One axial slice (202 of 487, counting up from the lowest) of a chest CT acquired at 120 kVp with the STANDARD kernel; the image is 300 mm wide and the slice is 1.25 mm thick.
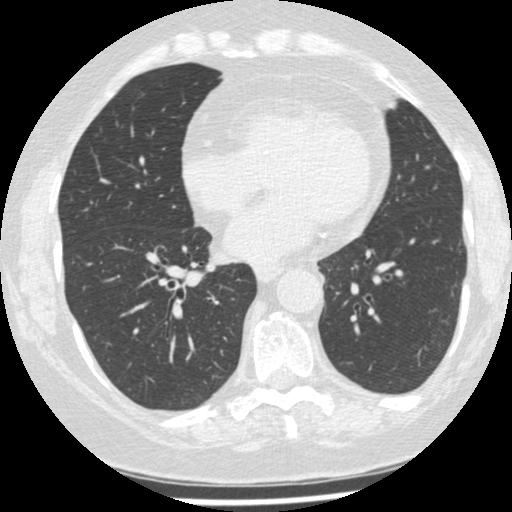
No nodule 3 mm or larger was outlined here by any reader.